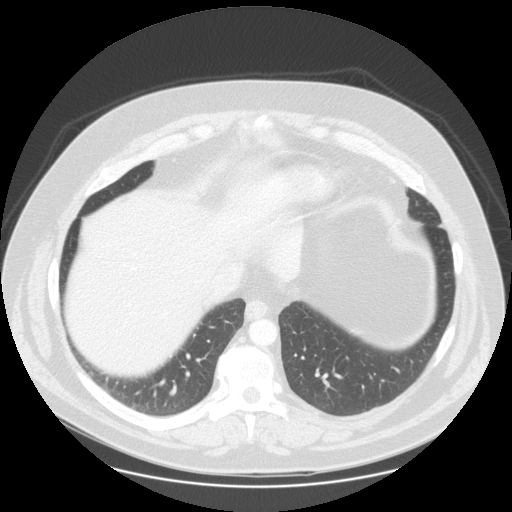
Axial chest CT slice 55 of 133 (counted from the lowest slice); 2.50 mm thick, image width 440 mm. Pulmonary nodule at left=170, top=389, right=176, bottom=395 (box = that reader's outline on this slice), outlined by one of the four readers; longest diameter on this slice 5.4 mm. That reader's ratings, for the whole nodule: texture 5/5 (solid); margin 4/5; sphericity 5/5 (round); calcification absent; internal structure soft tissue; subtlety 2/5; malignancy likelihood 2/5. Scale key (1–5): texture non-solid→solid, margin indistinct→circumscribed, sphericity linear→round, subtlety extremely subtle→obvious, malignancy likelihood highly unlikely→highly suspicious of cancer. Box edges are in pixels from the top-left corner of the image.
Scan settings: 120 kVp, STANDARD reconstruction kernel.